One axial slice (96 of 126, counting up from the lowest) of a chest CT acquired at 135 kVp with the FC01 kernel; the image is 381 mm wide and the slice is 3.00 mm thick.
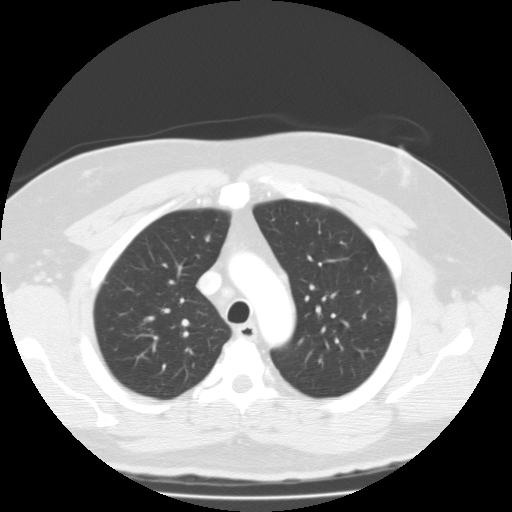
Pulmonary nodule, outlined by two of the four readers. Box on this slice left=205, top=235, right=210, bottom=242, the union of the readers' outlines on this slice; median longest diameter on this slice 5.5 mm (readers' outlines 5.0–6.0 mm). Ratings, median across the readers with their spread, for the whole nodule: texture 2.5/5 at the median of two readers, spread 2/5 to 3/5 (part-solid); margin 2/5, both readers agreeing; sphericity 4/5, both readers agreeing; calcification absent, both readers agreeing; internal structure soft tissue from both readers; median subtlety 1.5/5 (readers ranged 1–2); malignancy likelihood 2.5/5 at the median of two readers, spread 2–3. Scale key (1–5): texture non-solid→solid, margin indistinct→circumscribed, sphericity linear→round, subtlety extremely subtle→obvious, malignancy likelihood highly unlikely→highly suspicious of cancer. Box edges are in pixels from the top-left corner of the image.